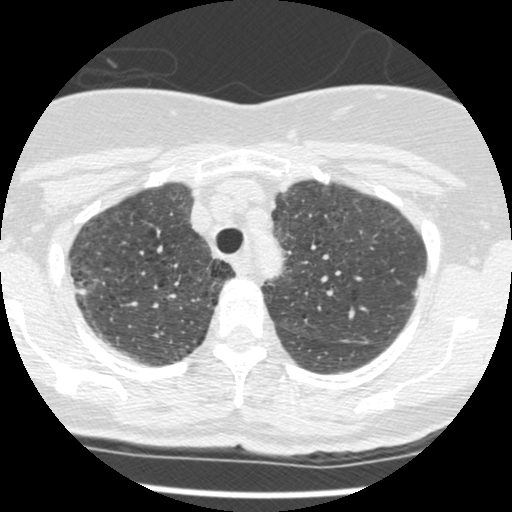
Axial chest CT slice 386 of 465 (counted from the lowest slice); tube voltage 120 kVp, convolution kernel STANDARD; slices 1.25 mm thick, image width 300 mm.
Pulmonary nodule outlined by one of the four readers; box left=76, top=288, right=87, bottom=295 (that reader's outline on this slice); longest diameter on this slice 6.7 mm. Ratings by that reader, for the whole nodule: texture 5/5 (solid); margin 4/5; sphericity 4/5; calcification absent; internal structure soft tissue; subtlety 3/5; malignancy likelihood 2/5. Scale key (1–5): texture non-solid→solid, margin indistinct→circumscribed, sphericity linear→round, subtlety extremely subtle→obvious, malignancy likelihood highly unlikely→highly suspicious of cancer. Box edges are in pixels from the top-left corner of the image.